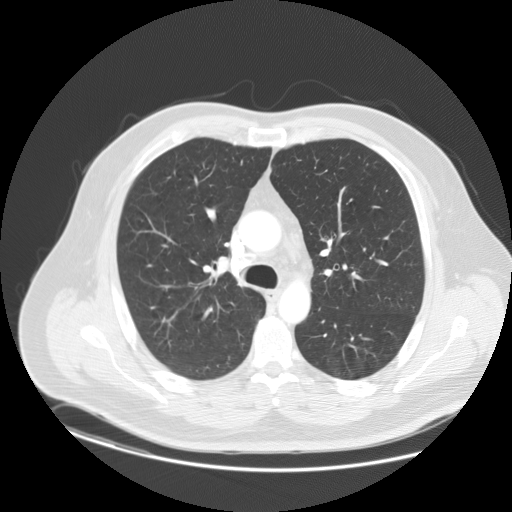
One axial slice (100 of 147, counting up from the lowest) of a chest CT acquired at 120 kVp with the STANDARD kernel; the image is 440 mm wide and the slice is 2.50 mm thick.
This slice carries no reader outline of a nodule 3 mm or larger.